Axial chest CT slice 56 of 145 (counted from the lowest slice); tube voltage 120 kVp, convolution kernel STANDARD; slices 2.50 mm thick, image width 320 mm.
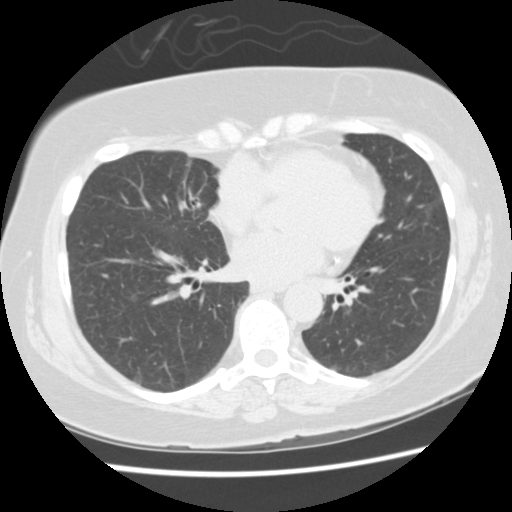
Pulmonary nodule at left=134, top=375, right=142, bottom=383 (box = that reader's outline on this slice), outlined by one of the four readers; longest diameter on this slice 5.6 mm. That reader's ratings, for the whole nodule: texture 1/5 (non-solid); margin 3/5; sphericity 3/5 (ovoid); calcification absent; internal structure soft tissue; subtlety 5/5; malignancy likelihood 2/5. Scale key (1–5): texture non-solid→solid, margin indistinct→circumscribed, sphericity linear→round, subtlety extremely subtle→obvious, malignancy likelihood highly unlikely→highly suspicious of cancer. Box edges are in pixels from the top-left corner of the image.